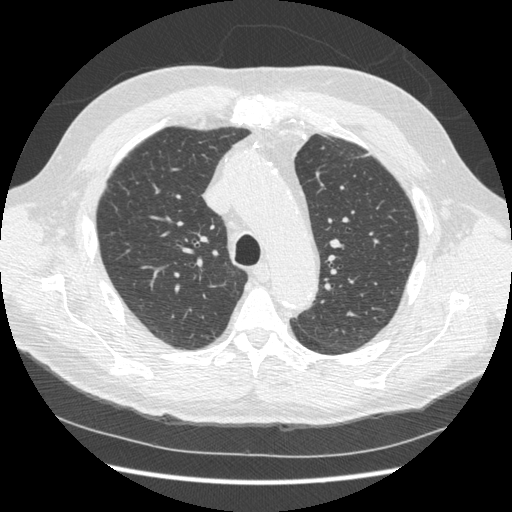
One axial slice (254 of 369, counting up from the lowest) of a chest CT acquired at 120 kVp with the STANDARD kernel; the image is 360 mm wide and the slice is 1.25 mm thick.
Pulmonary nodule outlined by one of the four readers; box left=204, top=334, right=210, bottom=339 (that reader's outline on this slice); longest diameter on this slice 4.4 mm. That reader's ratings, for the whole nodule: texture 5/5 (solid); margin 1/5 (indistinct); sphericity 3/5 (ovoid); calcification absent; internal structure soft tissue; subtlety 5/5; malignancy likelihood 2/5. Scale key (1–5): texture non-solid→solid, margin indistinct→circumscribed, sphericity linear→round, subtlety extremely subtle→obvious, malignancy likelihood highly unlikely→highly suspicious of cancer. Box edges are in pixels from the top-left corner of the image.